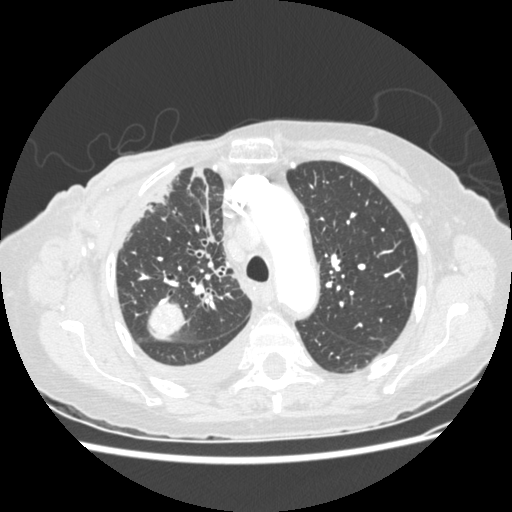
Slice 189/238 of a chest CT, counting up from the lowest; image width 340 mm, slice thickness 1.25 mm. Pulmonary nodule at left=147, top=302, right=185, bottom=341 (box = the union of the readers' outlines on this slice), outlined by two of the four readers; median longest diameter on this slice 27.7 mm (readers' outlines 26.7–28.7 mm). Median ratings and the readers' spread, for the whole nodule: texture 5/5 (solid), both readers agreeing; median margin 4.5/5 (readers ranged 4/5 to 5/5 (circumscribed)); sphericity 4/5 from both readers; calcification absent from both readers; internal structure soft tissue from both readers; subtlety 5/5, both readers agreeing; malignancy likelihood 4/5 at the median of two readers, spread 3–5. Scale key (1–5): texture non-solid→solid, margin indistinct→circumscribed, sphericity linear→round, subtlety extremely subtle→obvious, malignancy likelihood highly unlikely→highly suspicious of cancer. Box edges are in pixels from the top-left corner of the image.
Tube voltage 120 kVp; convolution kernel STANDARD.